One axial slice (174 of 369, counting up from the lowest) of a chest CT acquired at 120 kVp with the STANDARD kernel; the image is 360 mm wide and the slice is 1.25 mm thick.
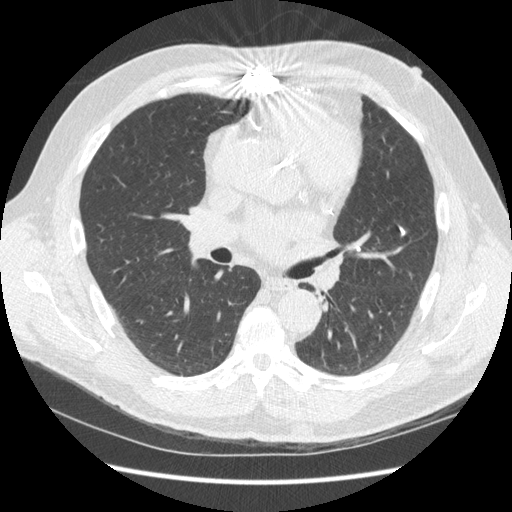
Pulmonary nodule outlined by one of the four readers; box left=399, top=226, right=407, bottom=237 (that reader's outline on this slice); longest diameter on this slice 8.0 mm. Ratings by that reader, for the whole nodule: texture 5/5 (solid); margin 5/5 (circumscribed); sphericity 3/5 (ovoid); calcification solid calcification; internal structure soft tissue; subtlety 5/5; malignancy likelihood 1/5. Scale key (1–5): texture non-solid→solid, margin indistinct→circumscribed, sphericity linear→round, subtlety extremely subtle→obvious, malignancy likelihood highly unlikely→highly suspicious of cancer. Box edges are in pixels from the top-left corner of the image.